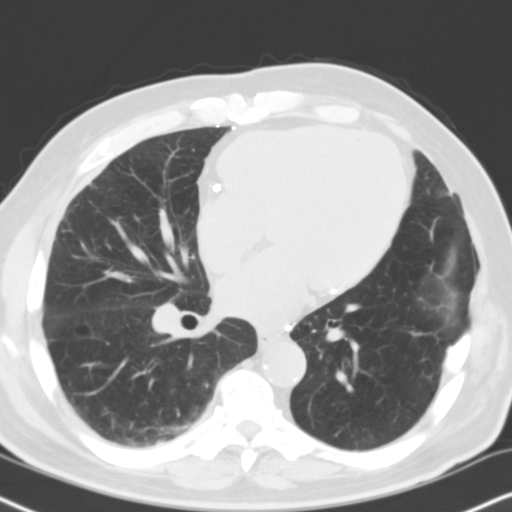
Chest CT, axial plane, 140 kVp, kernel B31f. Slice 58/111 from the bottom of the scan; thickness 3.00 mm; image width 324 mm.
The readers outlined no nodule of 3 mm or more on this slice.